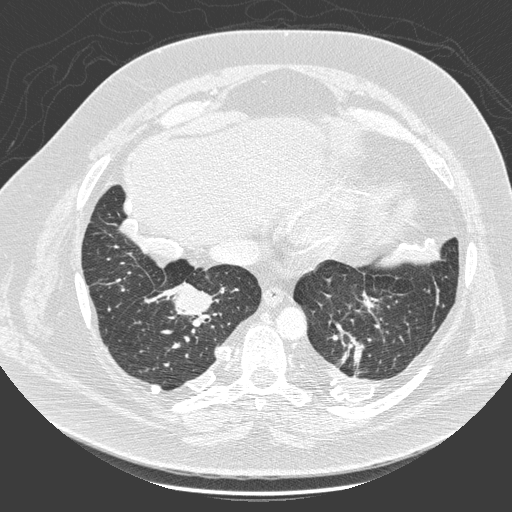
Axial chest CT slice 70 of 280 (counted from the lowest slice); 1.00 mm thick, image width 410 mm. Pulmonary nodule, outlined by one of the four readers. Box on this slice left=167, top=282, right=218, bottom=316, that reader's outline on this slice; longest diameter on this slice 41.5 mm. That reader's ratings, for the whole nodule: texture 5/5 (solid); margin 4/5; sphericity 5/5 (round); calcification non-central calcification; internal structure soft tissue; subtlety 5/5; malignancy likelihood 5/5. Scale key (1–5): texture non-solid→solid, margin indistinct→circumscribed, sphericity linear→round, subtlety extremely subtle→obvious, malignancy likelihood highly unlikely→highly suspicious of cancer. Box edges are in pixels from the top-left corner of the image.
Scan settings: 140 kVp, D reconstruction kernel.